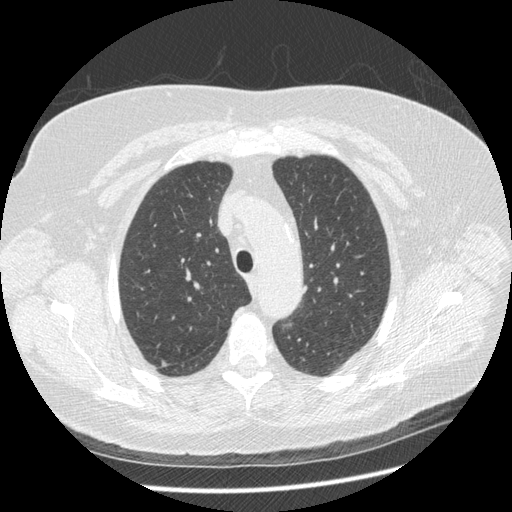
Axial chest CT slice 297 of 413 (counted from the lowest slice); 1.25 mm thick, image width 360 mm. Pulmonary nodule, outlined by two of the four readers. Box on this slice left=160, top=360, right=169, bottom=368, the union of the readers' outlines on this slice; longest diameter on this slice 7.1 mm on average over the two outlines (6.9–7.2 mm). The readers' prevailing ratings and who disagreed, for the whole nodule: texture 5/5 (solid) from both readers; margin split among the readers: 3/5 (one), 4/5 (one); sphericity split among the readers: 2/5 (one), 3/5 (ovoid) (one); calcification absent from both readers; internal structure soft tissue, both readers agreeing; subtlety split among the readers: 3/5 (one), 4/5 (one); malignancy likelihood split among the readers: 3/5 (one), 5/5 (one). Scale key (1–5): texture non-solid→solid, margin indistinct→circumscribed, sphericity linear→round, subtlety extremely subtle→obvious, malignancy likelihood highly unlikely→highly suspicious of cancer. Box edges are in pixels from the top-left corner of the image.
Scan settings: 120 kVp, STANDARD reconstruction kernel.